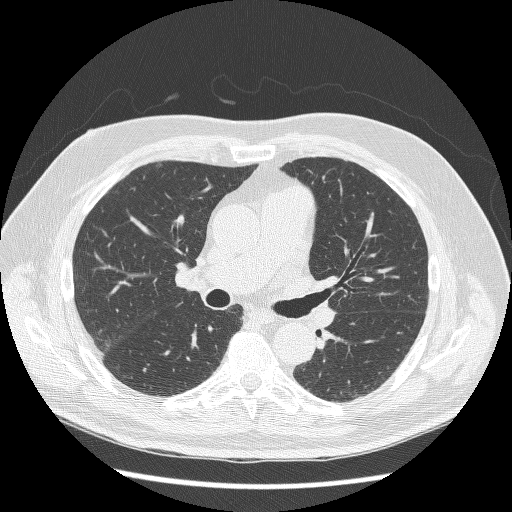
Chest CT, axial plane, 120 kVp, kernel BONE. Slice 162/261 from the bottom of the scan; thickness 1.25 mm; image width 360 mm.
Pulmonary nodule outlined by three of the four readers, one of them on this slice; box left=154, top=163, right=163, bottom=167 (the one reader's outline on this slice); longest diameter on this slice 6.7 mm. The readers' prevailing ratings and who disagreed, for the whole nodule: most readers (two of three) put texture at 5/5 (solid), others 4/5 (one); margin 4/5 by two of three readers; the rest gave 5/5 (circumscribed) (one); sphericity 3/5 (ovoid) by two of three readers; the rest gave 4/5 (one); calcification absent from all three readers; internal structure soft tissue, all three readers agreeing; subtlety split among the readers: 1/5 (one), 3/5 (one), 4/5 (one); malignancy likelihood 3/5, all three readers agreeing. Scale key (1–5): texture non-solid→solid, margin indistinct→circumscribed, sphericity linear→round, subtlety extremely subtle→obvious, malignancy likelihood highly unlikely→highly suspicious of cancer. Box edges are in pixels from the top-left corner of the image.